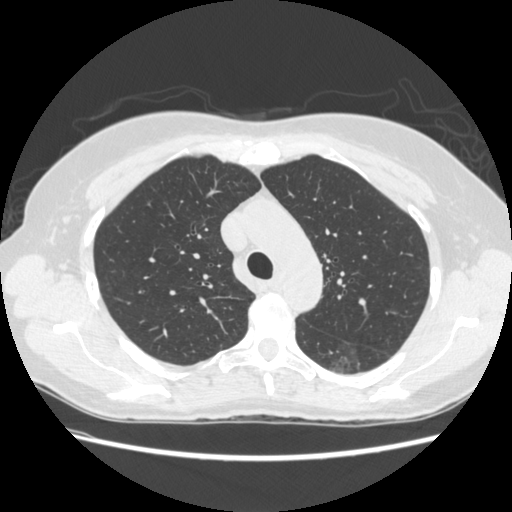
This is axial slice 183 of 261 (slice 1 is the lowest) of a chest CT; the image is 349 mm wide and the slice is 1.25 mm thick. Pulmonary nodule outlined by two of the four readers; box left=330, top=341, right=360, bottom=375 (the union of the readers' outlines on this slice); longest diameter on this slice 21.8–25.1 mm across the two outlines. The readers' ratings, as ranges where they differ, for the whole nodule: texture from 1/5 (non-solid) to 2/5 across the two readers; margin from 1/5 (indistinct) to 2/5 across the two readers; sphericity from 3/5 (ovoid) to 5/5 (round) across the two readers; calcification absent from both readers; internal structure soft tissue from both readers; subtlety 1–2/5 (the readers disagree); malignancy likelihood from 4/5 to 5/5 across the two readers. Scale key (1–5): texture non-solid→solid, margin indistinct→circumscribed, sphericity linear→round, subtlety extremely subtle→obvious, malignancy likelihood highly unlikely→highly suspicious of cancer. Box edges are in pixels from the top-left corner of the image.
Tube voltage 120 kVp; convolution kernel STANDARD.